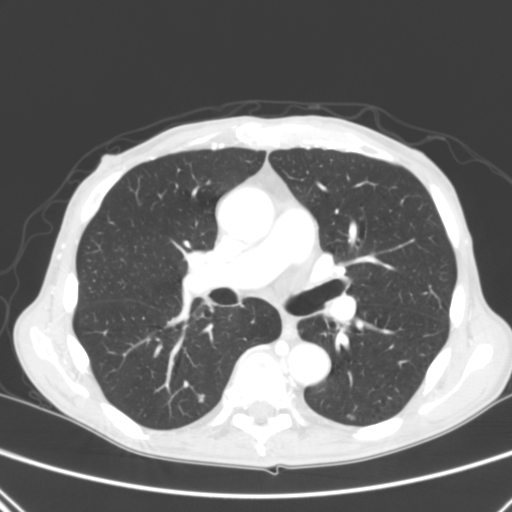
One axial slice (163 of 290, counting up from the lowest) of a chest CT acquired at 120 kVp with the B kernel; the image is 327 mm wide and the slice is 2.00 mm thick.
Two pulmonary nodules on this slice, listed from the image's left to its right. (1) Pulmonary nodule, outlined by three of the four readers. Box on this slice left=198, top=393, right=205, bottom=403, the union of the readers' outlines on this slice; the three outlines give a longest diameter on this slice between 5.1 and 7.4 mm. The readers' ratings, as ranges where they differ, for the whole nodule: texture from 3/5 (part-solid) to 5/5 (solid) across the three readers; margin from 2/5 to 4/5 across the three readers; sphericity from 2/5 to 4/5 across the three readers; calcification absent from all three readers; internal structure soft tissue, all three readers agreeing; subtlety from 2/5 to 4/5 across the three readers; malignancy likelihood from 2/5 to 4/5 across the three readers. (2) Pulmonary nodule at left=345, top=414, right=356, bottom=420 (box = the union of the readers' outlines on this slice), outlined by all four readers; longest diameter on this slice 6.0 mm on average over the four outlines (5.0–7.7 mm). Ratings, by the readers' most common answer with dissent counted, for the whole nodule: most readers (three of four) put texture at 5/5 (solid), others 4/5 (one); margin 4/5 by three of four readers; the rest gave 2/5 (one); sphericity 3/5 (ovoid) by three of four readers; the rest gave 4/5 (one); calcification absent, all four readers agreeing; internal structure soft tissue, all four readers agreeing; subtlety split among the readers: 4/5 (two), 5/5 (two); malignancy likelihood 3/5 by three of four readers; the rest gave 4/5 (one). Scale key (1–5): texture non-solid→solid, margin indistinct→circumscribed, sphericity linear→round, subtlety extremely subtle→obvious, malignancy likelihood highly unlikely→highly suspicious of cancer. Box edges are in pixels from the top-left corner of the image.